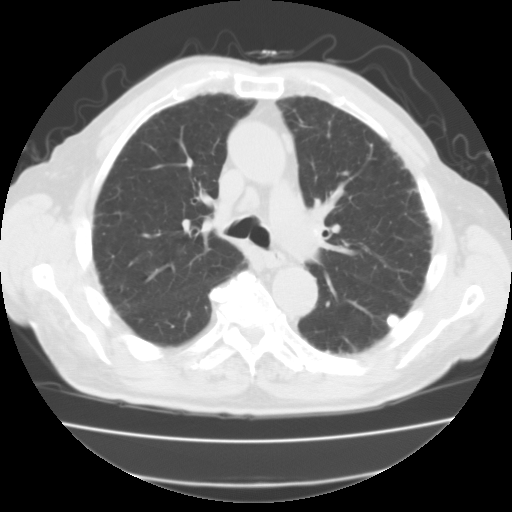
Axial chest CT slice 67 of 111 (counted from the lowest slice); tube voltage 135 kVp, convolution kernel FC01; slices 3.00 mm thick, image width 366 mm.
Pulmonary nodule, outlined by all four readers. Box on this slice left=386, top=312, right=400, bottom=328, the union of the readers' outlines on this slice; median longest diameter on this slice 9.9 mm (readers' outlines 9.0–11.8 mm). Median ratings and the readers' spread, for the whole nodule: texture 5/5 (solid) from all four readers; margin 5/5 (circumscribed), all four readers agreeing; sphericity 5/5 (round), all four readers agreeing; calcification solid calcification from all four readers; internal structure soft tissue, all four readers agreeing; subtlety 5/5, all four readers agreeing; malignancy likelihood 1/5 from all four readers. Scale key (1–5): texture non-solid→solid, margin indistinct→circumscribed, sphericity linear→round, subtlety extremely subtle→obvious, malignancy likelihood highly unlikely→highly suspicious of cancer. Box edges are in pixels from the top-left corner of the image.